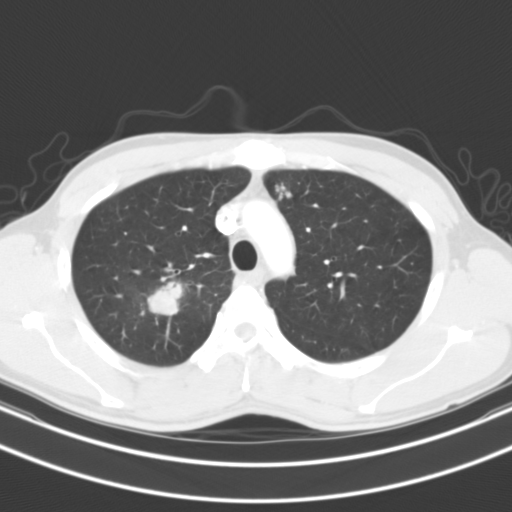
Axial chest CT slice 76 of 104 (counted from the lowest slice); 3.00 mm thick, image width 326 mm. Pulmonary nodule at left=275, top=184, right=292, bottom=201 (box = the union of the readers' outlines on this slice), outlined by three of the four readers; median longest diameter on this slice 11.8 mm (readers' outlines 11.8–12.7 mm). Median ratings and the readers' spread, for the whole nodule: median texture 5/5 (solid) (readers ranged 4/5 to 5/5 (solid)); median margin 3/5 (readers ranged 2/5 to 4/5); sphericity 4/5 at the median of three readers, spread 3/5 (ovoid) to 4/5; calcification absent, all three readers agreeing; internal structure soft tissue from all three readers; median subtlety 5/5 (readers ranged 4–5); malignancy likelihood 4/5 at the median of three readers, spread 1–5. Scale key (1–5): texture non-solid→solid, margin indistinct→circumscribed, sphericity linear→round, subtlety extremely subtle→obvious, malignancy likelihood highly unlikely→highly suspicious of cancer. Box edges are in pixels from the top-left corner of the image.
Acquired at 130 kVp and reconstructed with the B31s kernel.